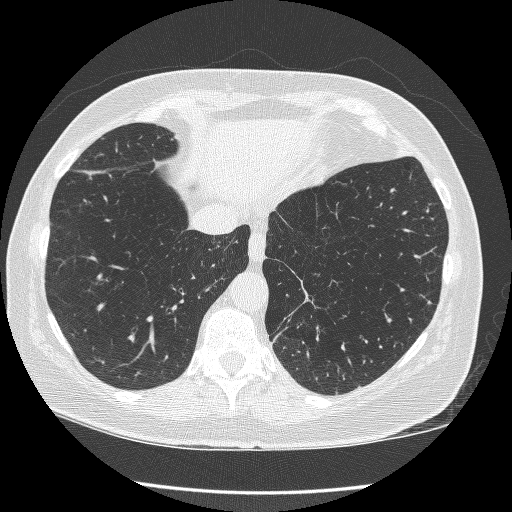
Chest CT, axial plane, 120 kVp, kernel BONE. Slice 78/246 from the bottom of the scan; thickness 1.25 mm; image width 316 mm.
Pulmonary nodule, outlined by all four readers, three of them on this slice. Box on this slice left=427, top=301, right=432, bottom=305, the union of the readers' outlines on this slice; median longest diameter on this slice 3.1 mm (readers' outlines 3.1–3.6 mm). Ratings, median across the readers with their spread, for the whole nodule: median texture 5/5 (solid) (readers ranged 4/5 to 5/5 (solid)); margin 4.5/5 at the median of four readers, spread 4/5 to 5/5 (circumscribed); sphericity 3.5/5 at the median of four readers, spread 3/5 (ovoid) to 5/5 (round); calcification absent from all four readers; internal structure soft tissue, all four readers agreeing; subtlety 3/5 at the median of four readers, spread 2–4; malignancy likelihood 2.5/5 at the median of four readers, spread 2–3. Scale key (1–5): texture non-solid→solid, margin indistinct→circumscribed, sphericity linear→round, subtlety extremely subtle→obvious, malignancy likelihood highly unlikely→highly suspicious of cancer. Box edges are in pixels from the top-left corner of the image.